Chest CT, axial plane, 120 kVp, kernel STANDARD. Slice 373/445 from the bottom of the scan; thickness 1.25 mm; image width 330 mm.
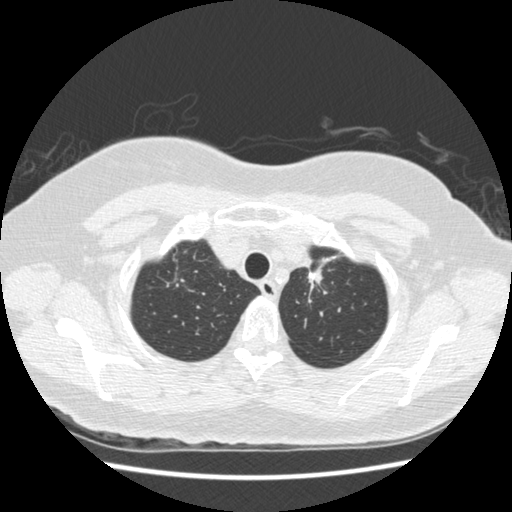
Pulmonary nodule at left=307, top=267, right=323, bottom=294 (box = that reader's outline on this slice), outlined by one of the four readers; longest diameter on this slice 18.8 mm. Ratings by that reader, for the whole nodule: texture 5/5 (solid); margin 2/5; sphericity 2/5; calcification absent; internal structure soft tissue; subtlety 5/5; malignancy likelihood 4/5. Scale key (1–5): texture non-solid→solid, margin indistinct→circumscribed, sphericity linear→round, subtlety extremely subtle→obvious, malignancy likelihood highly unlikely→highly suspicious of cancer. Box edges are in pixels from the top-left corner of the image.